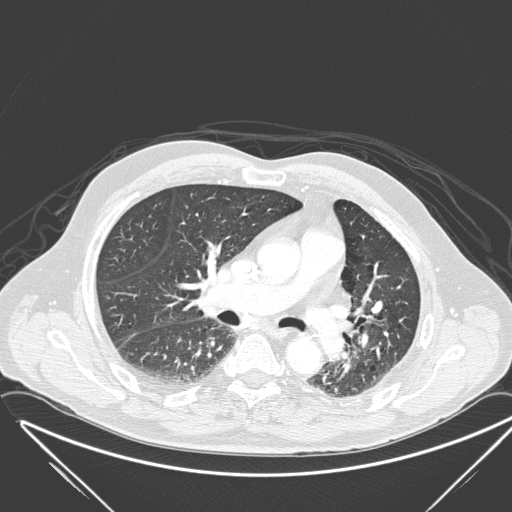
Axial slice 133 of 280 of a chest CT (slice 1 is the lowest), reconstructed with the D kernel at 120 kVp; 1.00 mm slice thickness and 425 mm image width.
No nodule of 3 mm or larger was outlined by any of the four readers on this slice.